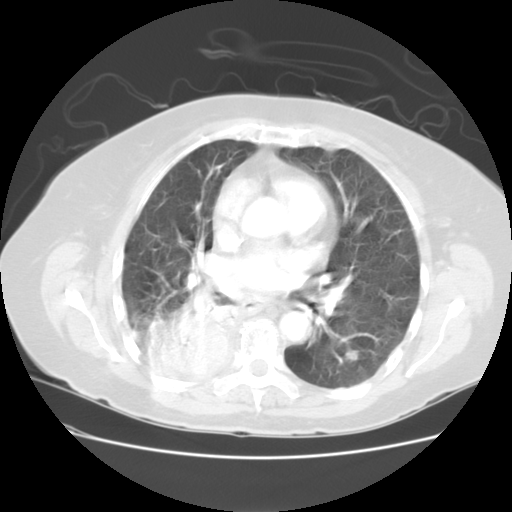
Axial slice 89 of 133 of a chest CT (slice 1 is the lowest), reconstructed with the STANDARD kernel at 120 kVp; 2.50 mm slice thickness and 360 mm image width.
Pulmonary nodule, outlined by all four readers. Box on this slice left=344, top=350, right=358, bottom=361, the union of the readers' outlines on this slice; the four outlines give a longest diameter on this slice between 9.1 and 10.5 mm. The readers' ratings, as ranges where they differ, for the whole nodule: texture from 4/5 to 5/5 (solid) across the four readers; margin from 3/5 to 5/5 (circumscribed) across the four readers; sphericity from 2/5 to 5/5 (round) across the four readers; calcification absent from all four readers; internal structure soft tissue, all four readers agreeing; subtlety 4–5/5 (the readers disagree); malignancy likelihood 3/5 from all four readers. Scale key (1–5): texture non-solid→solid, margin indistinct→circumscribed, sphericity linear→round, subtlety extremely subtle→obvious, malignancy likelihood highly unlikely→highly suspicious of cancer. Box edges are in pixels from the top-left corner of the image.